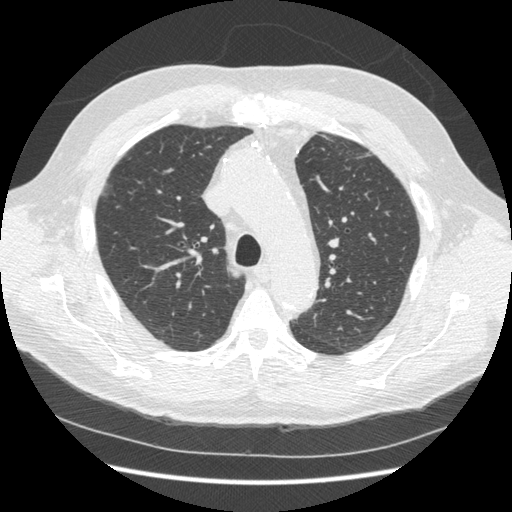
Axial chest CT slice 251 of 369 (counted from the lowest slice); tube voltage 120 kVp, convolution kernel STANDARD; slices 1.25 mm thick, image width 360 mm.
Pulmonary nodule outlined by one of the four readers; box left=100, top=183, right=112, bottom=197 (that reader's outline on this slice); longest diameter on this slice 11.0 mm. That reader's ratings, for the whole nodule: texture 1/5 (non-solid); margin 1/5 (indistinct); sphericity 3/5 (ovoid); calcification absent; internal structure soft tissue; subtlety 3/5; malignancy likelihood 3/5. Scale key (1–5): texture non-solid→solid, margin indistinct→circumscribed, sphericity linear→round, subtlety extremely subtle→obvious, malignancy likelihood highly unlikely→highly suspicious of cancer. Box edges are in pixels from the top-left corner of the image.